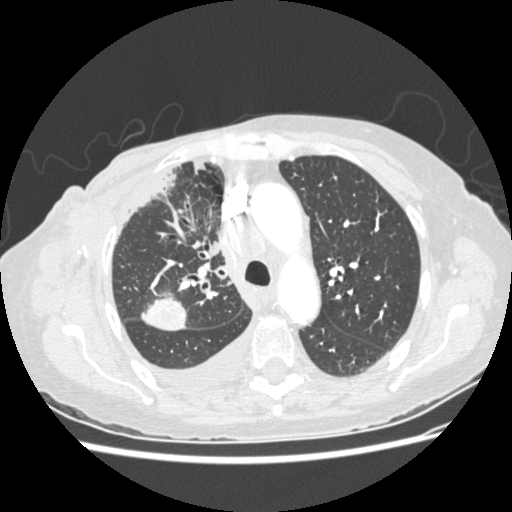
This is axial slice 183 of 238 (slice 1 is the lowest) of a chest CT; the image is 340 mm wide and the slice is 1.25 mm thick. Pulmonary nodule outlined by two of the four readers; box left=141, top=297, right=187, bottom=331 (the union of the readers' outlines on this slice); median longest diameter on this slice 31.0 mm (readers' outlines 30.7–31.3 mm). Median ratings and the readers' spread, for the whole nodule: texture 5/5 (solid), both readers agreeing; median margin 4.5/5 (readers ranged 4/5 to 5/5 (circumscribed)); sphericity 4/5, both readers agreeing; calcification absent, both readers agreeing; internal structure soft tissue from both readers; subtlety 5/5, both readers agreeing; malignancy likelihood 4/5 at the median of two readers, spread 3–5. Scale key (1–5): texture non-solid→solid, margin indistinct→circumscribed, sphericity linear→round, subtlety extremely subtle→obvious, malignancy likelihood highly unlikely→highly suspicious of cancer. Box edges are in pixels from the top-left corner of the image.
Tube voltage 120 kVp; convolution kernel STANDARD.